One axial slice (117 of 300, counting up from the lowest) of a chest CT acquired at 120 kVp with the D kernel; the image is 347 mm wide and the slice is 2.00 mm thick.
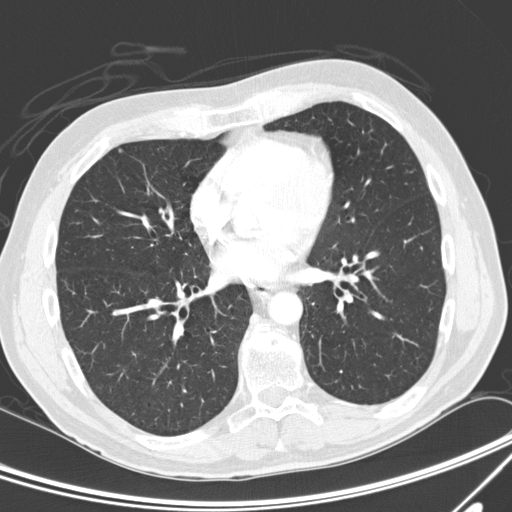
Pulmonary nodule at left=118, top=148, right=123, bottom=153 (box = the union of the readers' outlines on this slice), outlined by three of the four readers; longest diameter on this slice 3.1 mm on average over the three outlines (2.4–4.0 mm). The readers' prevailing ratings and who disagreed, for the whole nodule: texture 5/5 (solid), all three readers agreeing; margin 5/5 (circumscribed) by two of three readers; the rest gave 4/5 (one); sphericity 5/5 (round) by two of three readers; the rest gave 4/5 (one); calcification absent from all three readers; internal structure soft tissue, all three readers agreeing; subtlety 5/5 by two of three readers; the rest gave 4/5 (one); most readers (two of three) put malignancy likelihood at 2/5, others 3/5 (one). Scale key (1–5): texture non-solid→solid, margin indistinct→circumscribed, sphericity linear→round, subtlety extremely subtle→obvious, malignancy likelihood highly unlikely→highly suspicious of cancer. Box edges are in pixels from the top-left corner of the image.